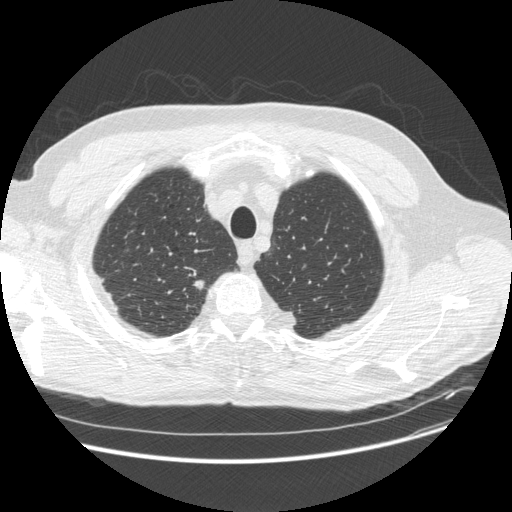
This is axial slice 453 of 513 (slice 1 is the lowest) of a chest CT; the image is 380 mm wide and the slice is 1.25 mm thick. Pulmonary nodule at left=192, top=279, right=205, bottom=291 (box = the union of the readers' outlines on this slice), outlined by all four readers; median longest diameter on this slice 9.3 mm (readers' outlines 8.7–9.6 mm). Ratings, median across the readers with their spread, for the whole nodule: median texture 4.5/5 (readers ranged 4/5 to 5/5 (solid)); margin 4/5 at the median of four readers, spread 2/5 to 5/5 (circumscribed); median sphericity 3.5/5 (readers ranged 2/5 to 5/5 (round)); calcification absent, all four readers agreeing; internal structure soft tissue from all four readers; median subtlety 4.5/5 (readers ranged 3–5); malignancy likelihood 4.5/5 at the median of four readers, spread 4–5. Scale key (1–5): texture non-solid→solid, margin indistinct→circumscribed, sphericity linear→round, subtlety extremely subtle→obvious, malignancy likelihood highly unlikely→highly suspicious of cancer. Box edges are in pixels from the top-left corner of the image.
Scan settings: 120 kVp, STANDARD reconstruction kernel.